Axial chest CT slice 85 of 115 (counted from the lowest slice); tube voltage 135 kVp, convolution kernel FC01; slices 3.00 mm thick, image width 373 mm.
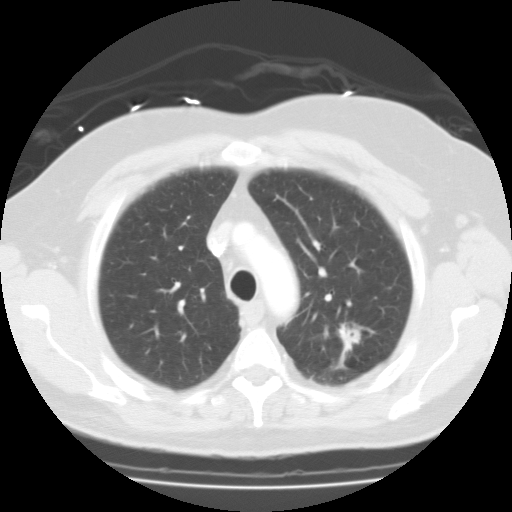
Pulmonary nodule at left=338, top=323, right=363, bottom=366 (box = that reader's outline on this slice), outlined by one of the four readers; longest diameter on this slice 33.8 mm. Ratings by that reader, for the whole nodule: texture 5/5 (solid); margin 3/5; sphericity 2/5; calcification absent; internal structure fluid; subtlety 5/5; malignancy likelihood 3/5. Scale key (1–5): texture non-solid→solid, margin indistinct→circumscribed, sphericity linear→round, subtlety extremely subtle→obvious, malignancy likelihood highly unlikely→highly suspicious of cancer. Box edges are in pixels from the top-left corner of the image.